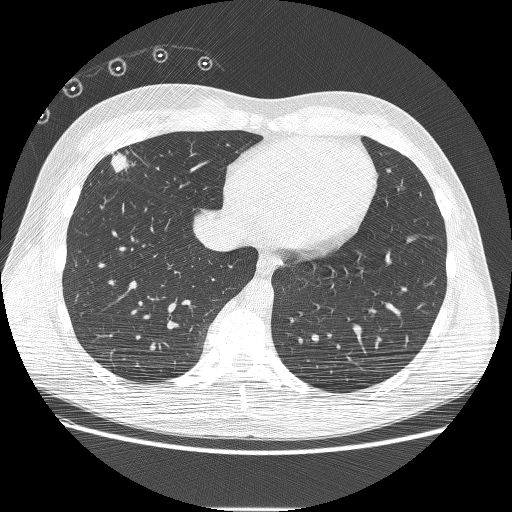
One axial slice (66 of 230, counting up from the lowest) of a chest CT acquired at 120 kVp with the BONE kernel; the image is 375 mm wide and the slice is 1.25 mm thick.
Pulmonary nodule, outlined by all four readers. Box on this slice left=110, top=151, right=136, bottom=173, the union of the readers' outlines on this slice; longest diameter on this slice 17.0 mm on average over the four outlines (15.3–19.0 mm). The readers' prevailing ratings and who disagreed, for the whole nodule: texture 5/5 (solid) from all four readers; margin 5/5 (circumscribed) by two of four readers; the rest gave 3/5 (one), 4/5 (one); sphericity split among the readers: 3/5 (ovoid) (two), 4/5 (two); calcification absent from all four readers; internal structure soft tissue, all four readers agreeing; subtlety 5/5 from all four readers; malignancy likelihood 5/5 by three of four readers; the rest gave 4/5 (one). Scale key (1–5): texture non-solid→solid, margin indistinct→circumscribed, sphericity linear→round, subtlety extremely subtle→obvious, malignancy likelihood highly unlikely→highly suspicious of cancer. Box edges are in pixels from the top-left corner of the image.